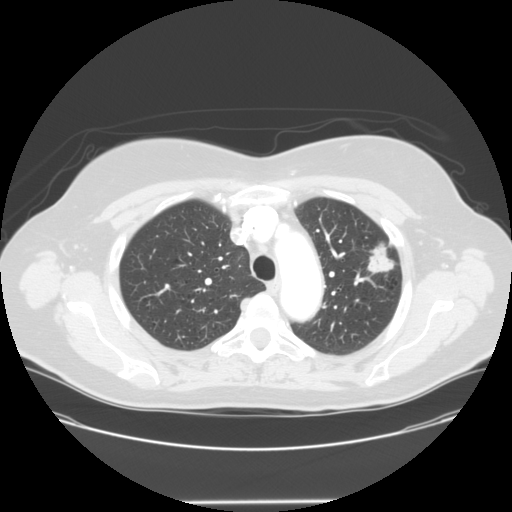
One axial slice (106 of 138, counting up from the lowest) of a chest CT acquired at 120 kVp with the STANDARD kernel; the image is 400 mm wide and the slice is 2.50 mm thick.
Pulmonary nodule, outlined by all four readers. Box on this slice left=365, top=240, right=396, bottom=278, the union of the readers' outlines on this slice; longest diameter on this slice 27.9 mm on average over the four outlines (25.2–32.2 mm). The readers' prevailing ratings and who disagreed, for the whole nodule: most readers (three of four) put texture at 5/5 (solid), others 4/5 (one); margin split among the readers: 3/5 (two), 4/5 (two); sphericity 3/5 (ovoid) by three of four readers; the rest gave 5/5 (round) (one); calcification absent, all four readers agreeing; internal structure soft tissue, all four readers agreeing; subtlety 5/5 from all four readers; malignancy likelihood 5/5 by three of four readers; the rest gave 4/5 (one). Scale key (1–5): texture non-solid→solid, margin indistinct→circumscribed, sphericity linear→round, subtlety extremely subtle→obvious, malignancy likelihood highly unlikely→highly suspicious of cancer. Box edges are in pixels from the top-left corner of the image.